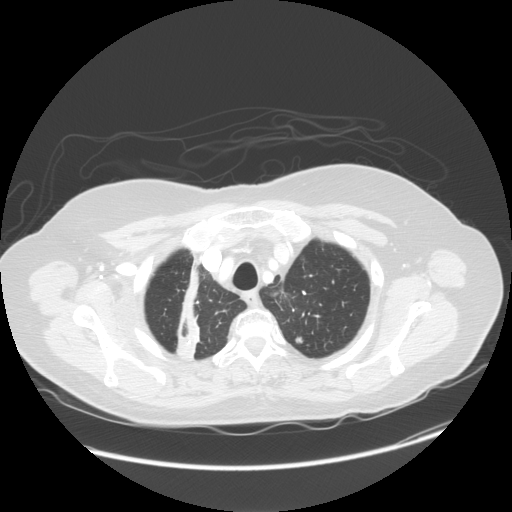
Axial chest CT slice 116 of 133 (counted from the lowest slice); tube voltage 120 kVp, convolution kernel STANDARD; slices 2.50 mm thick, image width 420 mm.
Pulmonary nodule at left=294, top=336, right=304, bottom=345 (box = the union of the readers' outlines on this slice), outlined by two of the four readers; longest diameter on this slice 8.5 mm on average over the two outlines (8.2–8.8 mm). Ratings, by the readers' most common answer with dissent counted, for the whole nodule: texture split among the readers: 4/5 (one), 5/5 (solid) (one); margin split among the readers: 3/5 (one), 5/5 (circumscribed) (one); sphericity split among the readers: 4/5 (one), 5/5 (round) (one); calcification absent from both readers; internal structure soft tissue, both readers agreeing; subtlety split among the readers: 3/5 (one), 5/5 (one); malignancy likelihood 3/5, both readers agreeing. Scale key (1–5): texture non-solid→solid, margin indistinct→circumscribed, sphericity linear→round, subtlety extremely subtle→obvious, malignancy likelihood highly unlikely→highly suspicious of cancer. Box edges are in pixels from the top-left corner of the image.